Chest CT, axial plane, 120 kVp, kernel D. Slice 142/321 from the bottom of the scan; thickness 2.00 mm; image width 285 mm.
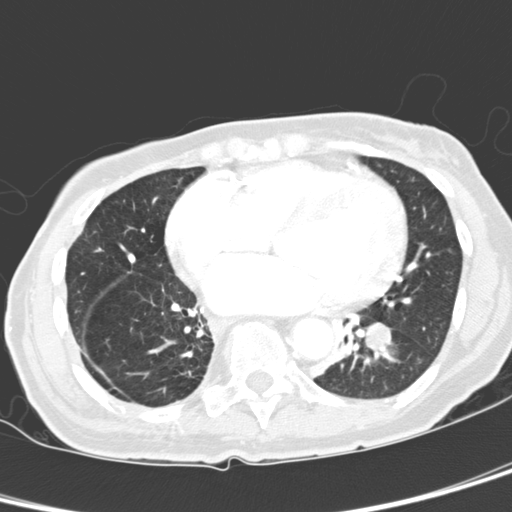
Pulmonary nodule at left=363, top=322, right=391, bottom=352 (box = the union of the readers' outlines on this slice), outlined by all four readers; median longest diameter on this slice 17.3 mm (readers' outlines 16.8–17.6 mm). Median ratings and the readers' spread, for the whole nodule: median texture 4.5/5 (readers ranged 4/5 to 5/5 (solid)); margin 4.5/5 at the median of four readers, spread 3/5 to 5/5 (circumscribed); median sphericity 5/5 (round) (readers ranged 4/5 to 5/5 (round)); calcification absent from all four readers; internal structure soft tissue, all four readers agreeing; subtlety 5/5 at the median of four readers, spread 4–5; malignancy likelihood 4/5 at the median of four readers, spread 2–5. Scale key (1–5): texture non-solid→solid, margin indistinct→circumscribed, sphericity linear→round, subtlety extremely subtle→obvious, malignancy likelihood highly unlikely→highly suspicious of cancer. Box edges are in pixels from the top-left corner of the image.